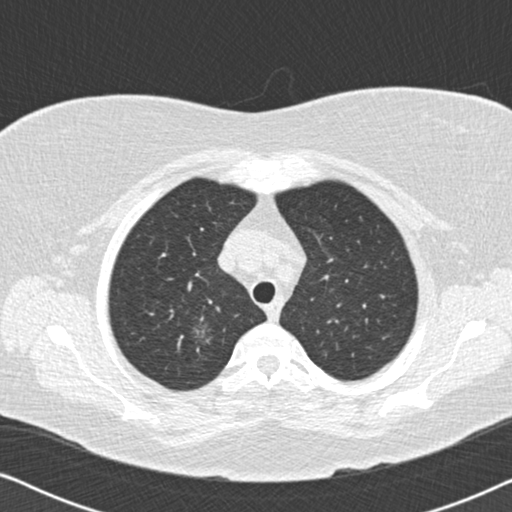
Chest CT, axial plane, 120 kVp, kernel B30f. Slice 153/177 from the bottom of the scan; thickness 2.00 mm; image width 329 mm.
Pulmonary nodule at left=192, top=323, right=213, bottom=344 (box = the union of the readers' outlines on this slice), outlined by two of the four readers; longest diameter on this slice 15.2 mm on average over the two outlines (15.2 mm). The readers' prevailing ratings and who disagreed, for the whole nodule: texture 1/5 (non-solid), both readers agreeing; margin 1/5 (indistinct), both readers agreeing; sphericity split among the readers: 2/5 (one), 3/5 (ovoid) (one); calcification absent from both readers; internal structure soft tissue from both readers; subtlety split among the readers: 1/5 (one), 2/5 (one); malignancy likelihood 3/5, both readers agreeing. Scale key (1–5): texture non-solid→solid, margin indistinct→circumscribed, sphericity linear→round, subtlety extremely subtle→obvious, malignancy likelihood highly unlikely→highly suspicious of cancer. Box edges are in pixels from the top-left corner of the image.